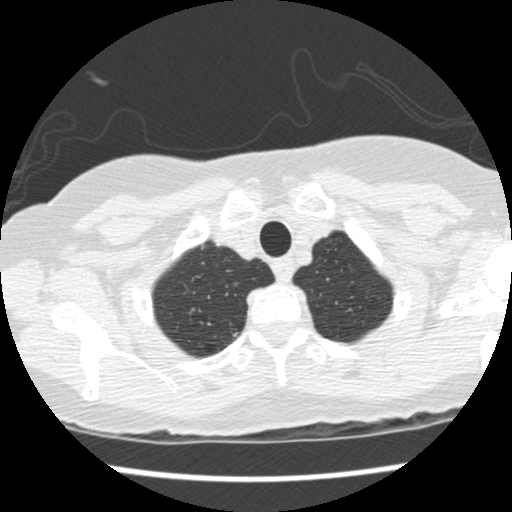
This is axial slice 412 of 458 (slice 1 is the lowest) of a chest CT; the image is 300 mm wide and the slice is 1.25 mm thick. Pulmonary nodule outlined by all four readers, three of them on this slice; box left=201, top=244, right=204, bottom=250 (the union of the readers' outlines on this slice); longest diameter on this slice 1.3–3.7 mm across the three outlines. The readers' ratings, as ranges where they differ, for the whole nodule: texture from 4/5 to 5/5 (solid) across the four readers; margin from 4/5 to 5/5 (circumscribed) across the four readers; sphericity from 3/5 (ovoid) to 5/5 (round) across the four readers; calcification absent from all four readers; internal structure soft tissue, all four readers agreeing; subtlety from 4/5 to 5/5 across the four readers; malignancy likelihood rated between 2 and 4 out of 5 by the four readers. Scale key (1–5): texture non-solid→solid, margin indistinct→circumscribed, sphericity linear→round, subtlety extremely subtle→obvious, malignancy likelihood highly unlikely→highly suspicious of cancer. Box edges are in pixels from the top-left corner of the image.
Acquired at 120 kVp and reconstructed with the STANDARD kernel.